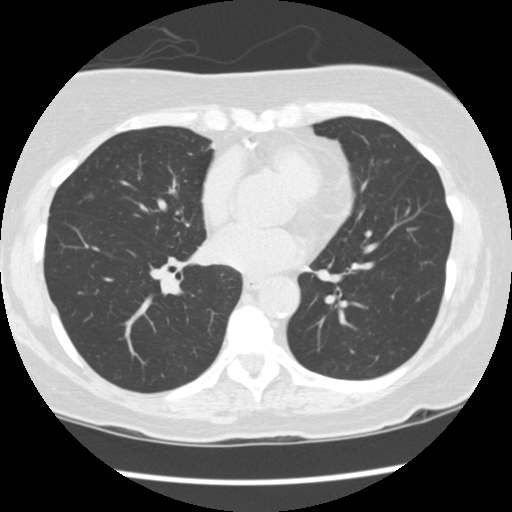
Axial slice 63 of 149 of a chest CT (slice 1 is the lowest), reconstructed with the STANDARD kernel at 120 kVp; 2.50 mm slice thickness and 320 mm image width.
Pulmonary nodule at left=85, top=193, right=93, bottom=198 (box = that reader's outline on this slice), outlined by one of the four readers; longest diameter on this slice 5.3 mm. That reader's ratings, for the whole nodule: texture 1/5 (non-solid); margin 1/5 (indistinct); sphericity 4/5; calcification absent; internal structure soft tissue; subtlety 1/5; malignancy likelihood 2/5. Scale key (1–5): texture non-solid→solid, margin indistinct→circumscribed, sphericity linear→round, subtlety extremely subtle→obvious, malignancy likelihood highly unlikely→highly suspicious of cancer. Box edges are in pixels from the top-left corner of the image.